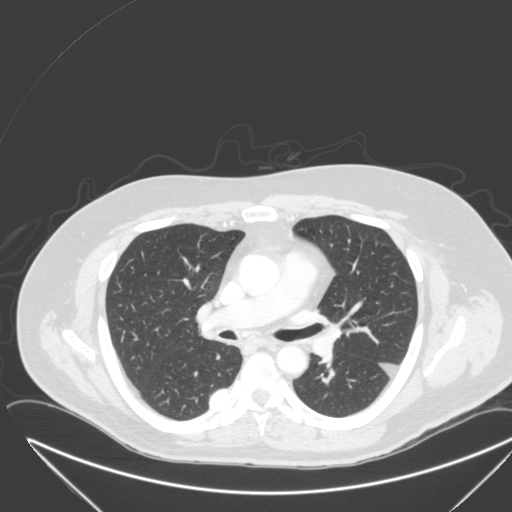
One axial slice (188 of 315, counting up from the lowest) of a chest CT acquired at 120 kVp with the B kernel; the image is 425 mm wide and the slice is 2.00 mm thick.
Pulmonary nodule at left=210, top=389, right=226, bottom=407 (box = that reader's outline on this slice), outlined by one of the four readers; longest diameter on this slice 20.0 mm. That reader's ratings, for the whole nodule: texture 5/5 (solid); margin 4/5; sphericity 2/5; calcification absent; internal structure soft tissue; subtlety 5/5; malignancy likelihood 4/5. Scale key (1–5): texture non-solid→solid, margin indistinct→circumscribed, sphericity linear→round, subtlety extremely subtle→obvious, malignancy likelihood highly unlikely→highly suspicious of cancer. Box edges are in pixels from the top-left corner of the image.